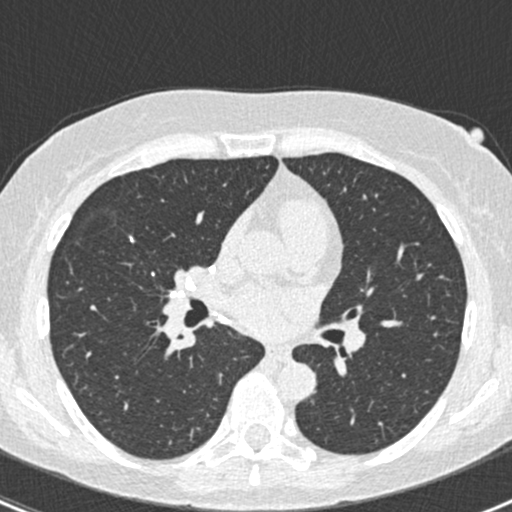
Slice 249/429 of a chest CT, counting up from the lowest; image width 300 mm, slice thickness 0.75 mm. Pulmonary nodule, outlined three times (the source holds two more outlines, not used). Box on this slice left=129, top=236, right=135, bottom=243, the union of the readers' outlines on this slice; median longest diameter on this slice 3.9 mm (readers' outlines 2.9–5.0 mm). Ratings, median across the readers with their spread, for the whole nodule: texture 5/5 (solid) from all three readers; margin 5/5 (circumscribed), all three readers agreeing; sphericity 3/5 (ovoid) at the median of three readers, spread 2/5 to 5/5 (round); calcification solid calcification, all three readers agreeing; internal structure soft tissue from all three readers; subtlety 4/5 at the median of three readers, spread 4–5; malignancy likelihood 1/5, all three readers agreeing. Scale key (1–5): texture non-solid→solid, margin indistinct→circumscribed, sphericity linear→round, subtlety extremely subtle→obvious, malignancy likelihood highly unlikely→highly suspicious of cancer. Box edges are in pixels from the top-left corner of the image.
Scan settings: 120 kVp, B30f reconstruction kernel.